Chest CT, axial plane, 120 kVp, kernel STANDARD. Slice 66/141 from the bottom of the scan; thickness 2.50 mm; image width 360 mm.
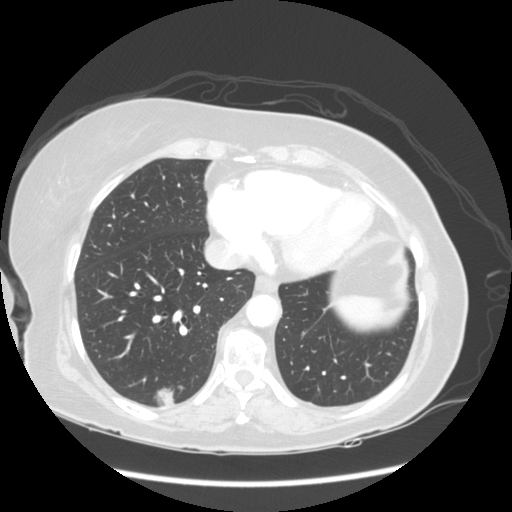
Pulmonary nodule at left=152, top=386, right=175, bottom=407 (box = the union of the readers' outlines on this slice), outlined by all four readers; longest diameter on this slice 15.4–16.9 mm across the four outlines. Ratings across the readers, for the whole nodule: texture 5/5 (solid) from all four readers; margin from 2/5 to 4/5 across the four readers; sphericity from 3/5 (ovoid) to 5/5 (round) across the four readers; calcification absent from all four readers; internal structure soft tissue, all four readers agreeing; subtlety 5/5, all four readers agreeing; malignancy likelihood 5/5 from all four readers. Scale key (1–5): texture non-solid→solid, margin indistinct→circumscribed, sphericity linear→round, subtlety extremely subtle→obvious, malignancy likelihood highly unlikely→highly suspicious of cancer. Box edges are in pixels from the top-left corner of the image.